Axial chest CT slice 129 of 145 (counted from the lowest slice); tube voltage 120 kVp, convolution kernel LUNG; slices 2.50 mm thick, image width 400 mm.
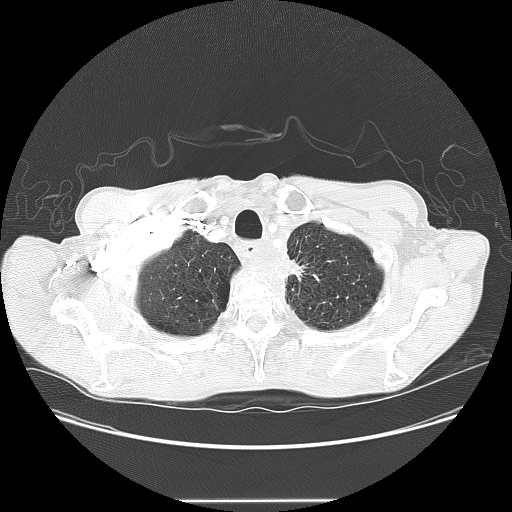
Pulmonary nodule at left=289, top=260, right=301, bottom=276 (box = that reader's outline on this slice), outlined by one of the four readers; longest diameter on this slice 13.0 mm. Ratings by that reader, for the whole nodule: texture 5/5 (solid); margin 2/5; sphericity 5/5 (round); calcification absent; internal structure soft tissue; subtlety 4/5; malignancy likelihood 5/5. Scale key (1–5): texture non-solid→solid, margin indistinct→circumscribed, sphericity linear→round, subtlety extremely subtle→obvious, malignancy likelihood highly unlikely→highly suspicious of cancer. Box edges are in pixels from the top-left corner of the image.